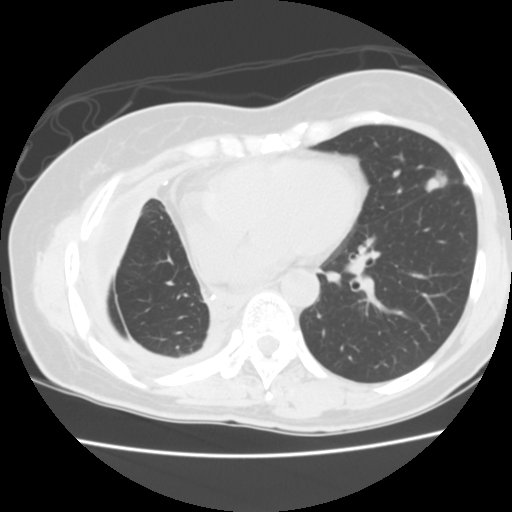
Axial chest CT slice 74 of 141 (counted from the lowest slice); 2.50 mm thick, image width 300 mm. Pulmonary nodule at left=424, top=169, right=449, bottom=192 (box = the union of the readers' outlines on this slice), outlined by all four readers; median longest diameter on this slice 16.2 mm (readers' outlines 14.2–17.0 mm). Median ratings and the readers' spread, for the whole nodule: median texture 4.5/5 (readers ranged 4/5 to 5/5 (solid)); median margin 4/5 (readers ranged 3/5 to 5/5 (circumscribed)); sphericity 3.5/5 at the median of four readers, spread 3/5 (ovoid) to 5/5 (round); calcification absent from all four readers; internal structure soft tissue from all four readers; subtlety 5/5, all four readers agreeing; median malignancy likelihood 4/5 (readers ranged 3–5). Scale key (1–5): texture non-solid→solid, margin indistinct→circumscribed, sphericity linear→round, subtlety extremely subtle→obvious, malignancy likelihood highly unlikely→highly suspicious of cancer. Box edges are in pixels from the top-left corner of the image.
Acquired at 120 kVp and reconstructed with the STANDARD kernel.